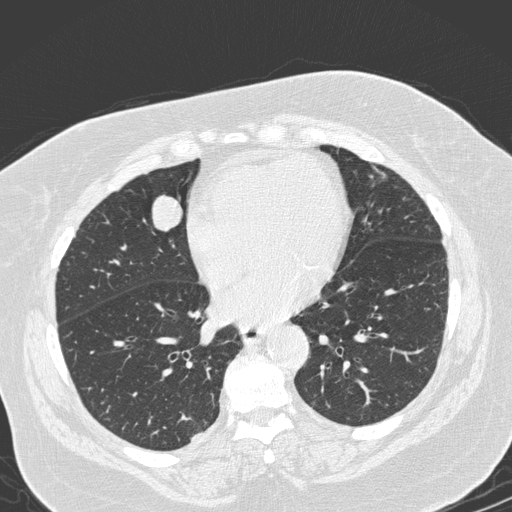
Axial chest CT slice 87 of 280 (counted from the lowest slice); 1.00 mm thick, image width 341 mm. Pulmonary nodule, outlined by all four readers. Box on this slice left=149, top=195, right=183, bottom=232, the union of the readers' outlines on this slice; median longest diameter on this slice 24.6 mm (readers' outlines 23.5–25.3 mm). Median ratings and the readers' spread, for the whole nodule: texture 5/5 (solid) from all four readers; median margin 4.5/5 (readers ranged 4/5 to 5/5 (circumscribed)); median sphericity 4.5/5 (readers ranged 3/5 (ovoid) to 5/5 (round)); calcification absent, all four readers agreeing; internal structure soft tissue, all four readers agreeing; subtlety 5/5, all four readers agreeing; malignancy likelihood 4.5/5 at the median of four readers, spread 2–5. Scale key (1–5): texture non-solid→solid, margin indistinct→circumscribed, sphericity linear→round, subtlety extremely subtle→obvious, malignancy likelihood highly unlikely→highly suspicious of cancer. Box edges are in pixels from the top-left corner of the image.
Scan settings: 120 kVp, D reconstruction kernel.